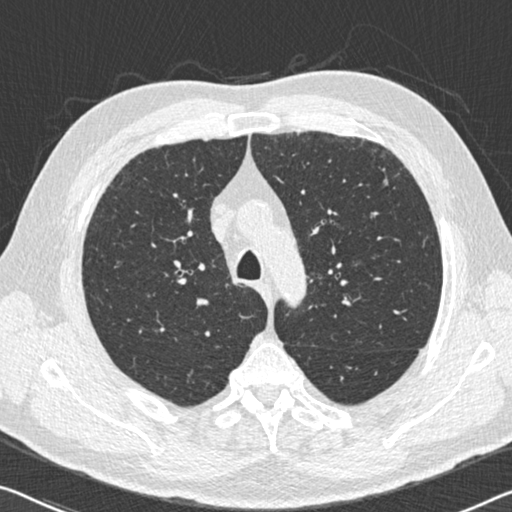
Axial chest CT slice 423 of 536 (counted from the lowest slice); 0.75 mm thick, image width 336 mm. Pulmonary nodule at left=382, top=178, right=388, bottom=186 (box = the union of the readers' outlines on this slice), outlined by three of the four readers; median longest diameter on this slice 4.4 mm (readers' outlines 4.4–5.6 mm). Ratings, median across the readers with their spread, for the whole nodule: texture 5/5 (solid), all three readers agreeing; median margin 5/5 (circumscribed) (readers ranged 4/5 to 5/5 (circumscribed)); median sphericity 2/5 (readers ranged 2/5 to 3/5 (ovoid)); calcification: absent (two), non-central calcification (one); internal structure soft tissue, all three readers agreeing; subtlety 3/5 at the median of three readers, spread 2–5; median malignancy likelihood 2/5 (readers ranged 2–3). Scale key (1–5): texture non-solid→solid, margin indistinct→circumscribed, sphericity linear→round, subtlety extremely subtle→obvious, malignancy likelihood highly unlikely→highly suspicious of cancer. Box edges are in pixels from the top-left corner of the image.
Scan settings: 120 kVp, B30f reconstruction kernel.